Chest CT, axial plane, 135 kVp, kernel FC01. Slice 70/115 from the bottom of the scan; thickness 3.00 mm; image width 369 mm.
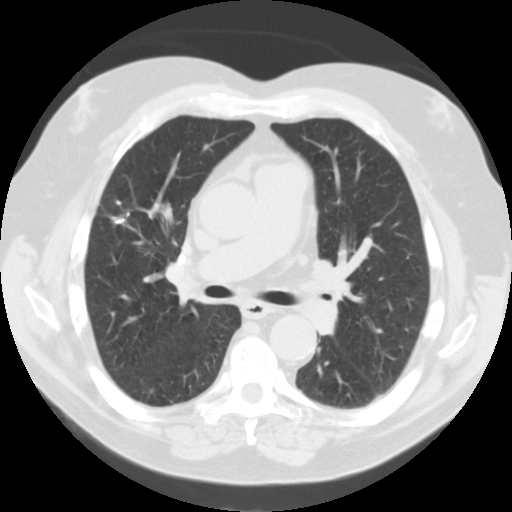
Two pulmonary nodules are outlined on this slice; from the image's left to its right: (1) Pulmonary nodule at left=115, top=200, right=122, bottom=206 (box = that reader's outline on this slice), outlined by one of the four readers; longest diameter on this slice 5.8 mm. That reader's ratings, for the whole nodule: texture 5/5 (solid); margin 5/5 (circumscribed); sphericity 5/5 (round); calcification solid calcification; internal structure soft tissue; subtlety 5/5; malignancy likelihood 1/5. (2) Pulmonary nodule at left=113, top=212, right=130, bottom=224 (box = the union of the readers' outlines on this slice), outlined by two of the four readers; median longest diameter on this slice 9.7 mm (readers' outlines 4.8–14.6 mm). Median ratings and the readers' spread, for the whole nodule: texture 5/5 (solid) from both readers; margin 5/5 (circumscribed), both readers agreeing; median sphericity 3/5 (ovoid) (readers ranged 2/5 to 4/5); calcification solid calcification from both readers; internal structure soft tissue from both readers; median subtlety 4/5 (readers ranged 3–5); malignancy likelihood 1/5, both readers agreeing. Scale key (1–5): texture non-solid→solid, margin indistinct→circumscribed, sphericity linear→round, subtlety extremely subtle→obvious, malignancy likelihood highly unlikely→highly suspicious of cancer. Box edges are in pixels from the top-left corner of the image.